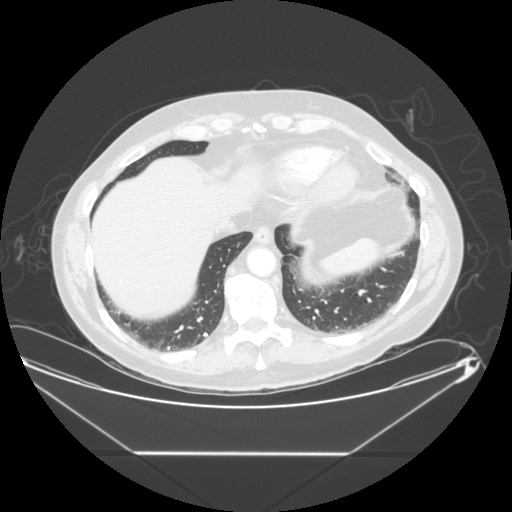
Axial chest CT slice 70 of 265 (counted from the lowest slice); tube voltage 120 kVp, convolution kernel STANDARD; slices 1.25 mm thick, image width 452 mm.
Pulmonary nodule outlined by two of the four readers; box left=202, top=332, right=209, bottom=338 (the union of the readers' outlines on this slice); the two outlines give a longest diameter on this slice between 4.8 and 6.4 mm. Ratings across the readers, for the whole nodule: texture 5/5 (solid) from both readers; margin 5/5 (circumscribed), both readers agreeing; sphericity from 4/5 to 5/5 (round) across the two readers; calcification solid calcification, both readers agreeing; internal structure soft tissue, both readers agreeing; subtlety from 4/5 to 5/5 across the two readers; malignancy likelihood 1/5 from both readers. Scale key (1–5): texture non-solid→solid, margin indistinct→circumscribed, sphericity linear→round, subtlety extremely subtle→obvious, malignancy likelihood highly unlikely→highly suspicious of cancer. Box edges are in pixels from the top-left corner of the image.